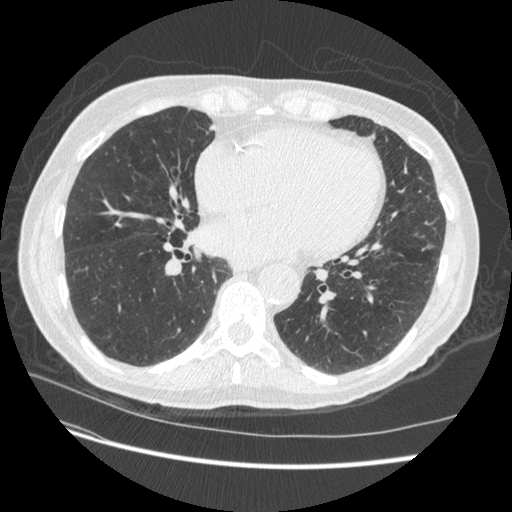
Axial slice 195 of 509 of a chest CT (slice 1 is the lowest), reconstructed with the STANDARD kernel at 120 kVp; 1.25 mm slice thickness and 360 mm image width.
Pulmonary nodule outlined by three of the four readers, two of them on this slice; box left=421, top=244, right=432, bottom=252 (the union of the readers' outlines on this slice); longest diameter on this slice 6.0 mm on average over the two outlines (3.6–8.5 mm). Ratings, by the readers' most common answer with dissent counted, for the whole nodule: texture 5/5 (solid) from all three readers; margin 4/5 from all three readers; most readers (two of three) put sphericity at 4/5, others 3/5 (ovoid) (one); calcification absent from all three readers; internal structure soft tissue from all three readers; most readers (two of three) put subtlety at 4/5, others 5/5 (one); malignancy likelihood split among the readers: 2/5 (one), 3/5 (one), 5/5 (one). Scale key (1–5): texture non-solid→solid, margin indistinct→circumscribed, sphericity linear→round, subtlety extremely subtle→obvious, malignancy likelihood highly unlikely→highly suspicious of cancer. Box edges are in pixels from the top-left corner of the image.